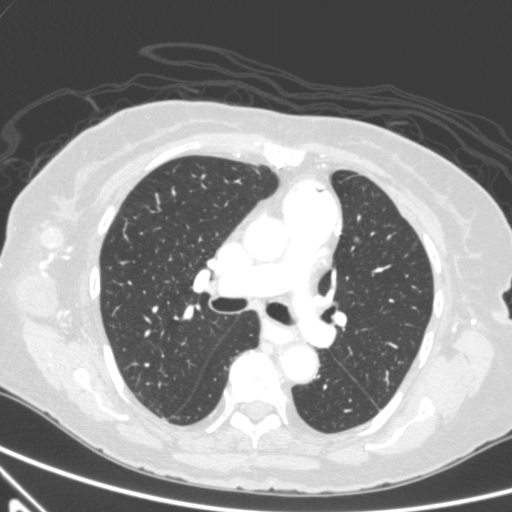
Axial slice 347 of 590 of a chest CT (slice 1 is the lowest), reconstructed with the B kernel at 120 kVp; 0.90 mm slice thickness and 321 mm image width.
Pulmonary nodule outlined by all four readers, three of them on this slice; box left=354, top=236, right=360, bottom=242 (the union of the readers' outlines on this slice); the three outlines give a longest diameter on this slice between 2.3 and 4.0 mm. Ratings across the readers, for the whole nodule: texture 5/5 (solid) from all four readers; margin from 3/5 to 5/5 (circumscribed) across the four readers; sphericity from 3/5 (ovoid) to 4/5 across the four readers; calcification absent, all four readers agreeing; internal structure soft tissue, all four readers agreeing; subtlety 4–5/5 (the readers disagree); malignancy likelihood rated between 3 and 5 out of 5 by the four readers. Scale key (1–5): texture non-solid→solid, margin indistinct→circumscribed, sphericity linear→round, subtlety extremely subtle→obvious, malignancy likelihood highly unlikely→highly suspicious of cancer. Box edges are in pixels from the top-left corner of the image.